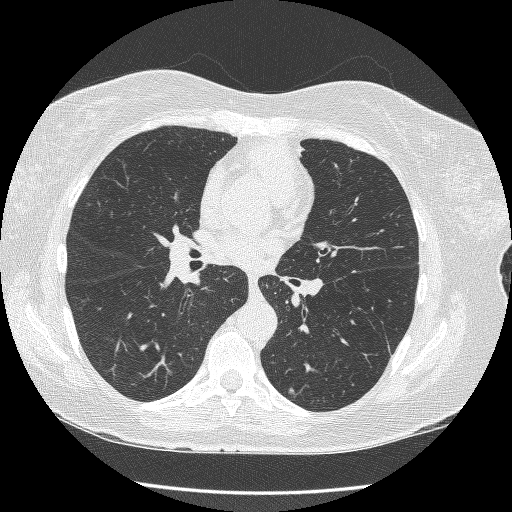
One axial slice (133 of 246, counting up from the lowest) of a chest CT acquired at 120 kVp with the BONE kernel; the image is 316 mm wide and the slice is 1.25 mm thick.
Pulmonary nodule at left=287, top=387, right=296, bottom=396 (box = the union of the readers' outlines on this slice), outlined by all four readers; median longest diameter on this slice 5.6 mm (readers' outlines 5.0–6.4 mm). Median ratings and the readers' spread, for the whole nodule: texture 5/5 (solid) at the median of four readers, spread 4/5 to 5/5 (solid); median margin 4.5/5 (readers ranged 3/5 to 5/5 (circumscribed)); median sphericity 3/5 (ovoid) (readers ranged 2/5 to 4/5); calcification absent, all four readers agreeing; internal structure soft tissue, all four readers agreeing; median subtlety 3.5/5 (readers ranged 3–5); malignancy likelihood 3/5 at the median of four readers, spread 2–3. Scale key (1–5): texture non-solid→solid, margin indistinct→circumscribed, sphericity linear→round, subtlety extremely subtle→obvious, malignancy likelihood highly unlikely→highly suspicious of cancer. Box edges are in pixels from the top-left corner of the image.